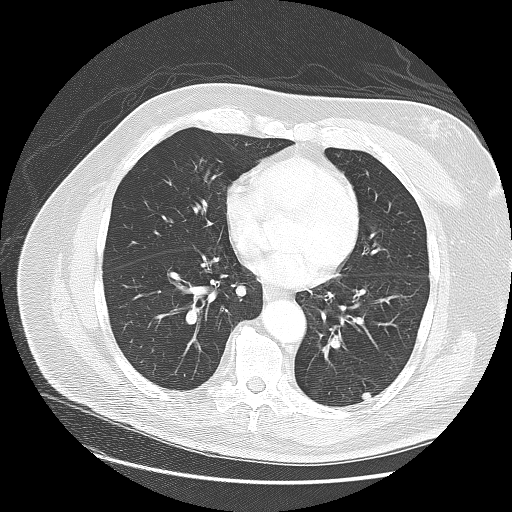
One axial slice (66 of 140, counting up from the lowest) of a chest CT acquired at 120 kVp with the LUNG kernel; the image is 400 mm wide and the slice is 2.50 mm thick.
Two pulmonary nodules are outlined on this slice; from the image's left to its right: (1) Pulmonary nodule at left=235, top=284, right=247, bottom=298 (box = the union of the readers' outlines on this slice), outlined by all four readers; longest diameter on this slice 8.5–11.3 mm across the four outlines. Ratings across the readers, for the whole nodule: texture from 4/5 to 5/5 (solid) across the four readers; margin 5/5 (circumscribed), all four readers agreeing; sphericity from 4/5 to 5/5 (round) across the four readers; calcification absent, all four readers agreeing; internal structure soft tissue from all four readers; subtlety 3–4/5 (the readers disagree); malignancy likelihood from 2/5 to 4/5 across the four readers. (2) Pulmonary nodule at left=359, top=390, right=373, bottom=401 (box = the union of the readers' outlines on this slice), outlined by all four readers; longest diameter on this slice 8.9 mm on average over the four outlines (6.7–11.4 mm). The readers' prevailing ratings and who disagreed, for the whole nodule: texture 5/5 (solid), all four readers agreeing; margin 5/5 (circumscribed), all four readers agreeing; sphericity split among the readers: 3/5 (ovoid) (two), 5/5 (round) (two); calcification absent from all four readers; internal structure soft tissue, all four readers agreeing; subtlety 3/5 by two of four readers; the rest gave 4/5 (one), 5/5 (one); malignancy likelihood 3/5 by two of four readers; the rest gave 2/5 (one), 4/5 (one). Scale key (1–5): texture non-solid→solid, margin indistinct→circumscribed, sphericity linear→round, subtlety extremely subtle→obvious, malignancy likelihood highly unlikely→highly suspicious of cancer. Box edges are in pixels from the top-left corner of the image.